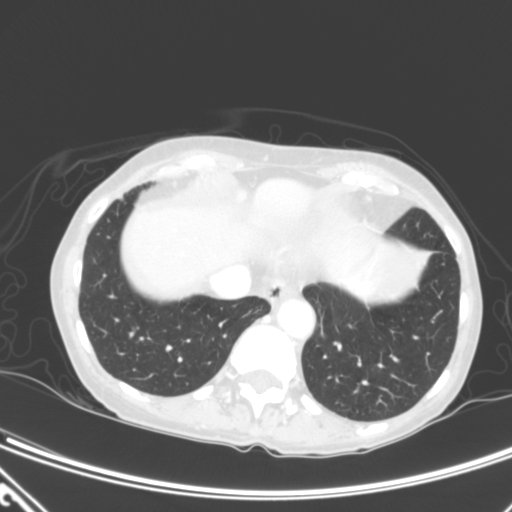
One axial slice (80 of 320, counting up from the lowest) of a chest CT acquired at 120 kVp with the B kernel; the image is 339 mm wide and the slice is 2.00 mm thick.
Pulmonary nodule, outlined by one of the four readers. Box on this slice left=116, top=195, right=124, bottom=200, that reader's outline on this slice; longest diameter on this slice 6.2 mm. Ratings by that reader, for the whole nodule: texture 5/5 (solid); margin 4/5; sphericity 2/5; calcification absent; internal structure soft tissue; subtlety 2/5; malignancy likelihood 1/5. Scale key (1–5): texture non-solid→solid, margin indistinct→circumscribed, sphericity linear→round, subtlety extremely subtle→obvious, malignancy likelihood highly unlikely→highly suspicious of cancer. Box edges are in pixels from the top-left corner of the image.